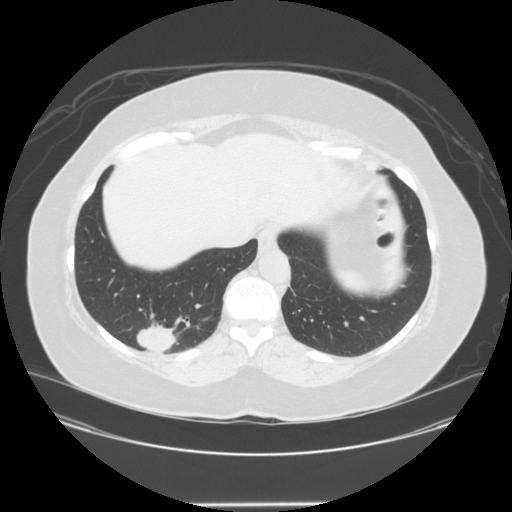
Axial chest CT slice 53 of 150 (counted from the lowest slice); tube voltage 120 kVp, convolution kernel STANDARD; slices 2.50 mm thick, image width 420 mm.
Pulmonary nodule at left=136, top=316, right=175, bottom=353 (box = the union of the readers' outlines on this slice), outlined by three of the four readers; median longest diameter on this slice 32.5 mm (readers' outlines 29.6–34.5 mm). Ratings, median across the readers with their spread, for the whole nodule: texture 5/5 (solid) from all three readers; median margin 4/5 (readers ranged 2/5 to 4/5); median sphericity 4/5 (readers ranged 3/5 (ovoid) to 5/5 (round)); calcification absent from all three readers; internal structure soft tissue from all three readers; subtlety 5/5 from all three readers; malignancy likelihood 5/5 from all three readers. Scale key (1–5): texture non-solid→solid, margin indistinct→circumscribed, sphericity linear→round, subtlety extremely subtle→obvious, malignancy likelihood highly unlikely→highly suspicious of cancer. Box edges are in pixels from the top-left corner of the image.